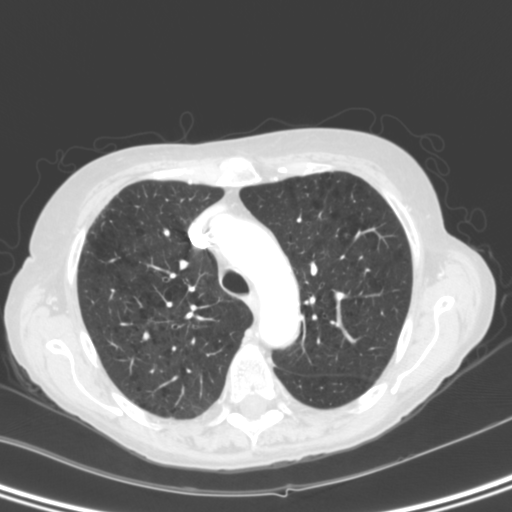
Axial slice 213 of 290 of a chest CT (slice 1 is the lowest), reconstructed with the B kernel at 120 kVp; 2.00 mm slice thickness and 330 mm image width.
Pulmonary nodule, outlined by one of the four readers. Box on this slice left=343, top=233, right=350, bottom=238, that reader's outline on this slice; longest diameter on this slice 4.9 mm. Ratings by that reader, for the whole nodule: texture 1/5 (non-solid); margin 4/5; sphericity 4/5; calcification absent; internal structure soft tissue; subtlety 5/5; malignancy likelihood 3/5. Scale key (1–5): texture non-solid→solid, margin indistinct→circumscribed, sphericity linear→round, subtlety extremely subtle→obvious, malignancy likelihood highly unlikely→highly suspicious of cancer. Box edges are in pixels from the top-left corner of the image.